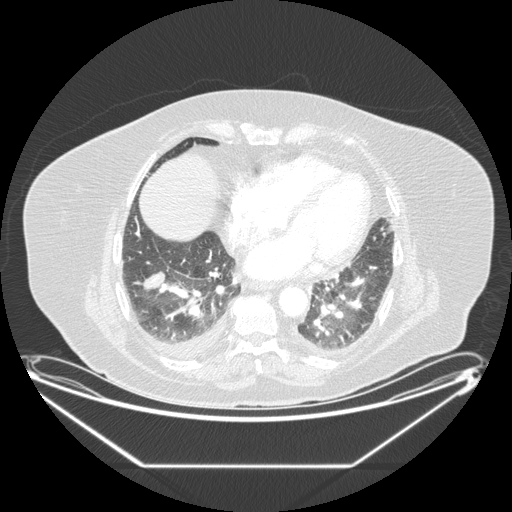
Axial slice 68 of 206 of a chest CT (slice 1 is the lowest), reconstructed with the STANDARD kernel at 120 kVp; 1.25 mm slice thickness and 460 mm image width.
Pulmonary nodule at left=142, top=271, right=166, bottom=291 (box = the union of the readers' outlines on this slice), outlined by all four readers; longest diameter on this slice 23.6 mm on average over the four outlines (22.9–25.2 mm). The readers' prevailing ratings and who disagreed, for the whole nodule: texture 5/5 (solid) by three of four readers; the rest gave 4/5 (one); margin 4/5 from all four readers; most readers (three of four) put sphericity at 3/5 (ovoid), others 5/5 (round) (one); calcification absent from all four readers; internal structure soft tissue from all four readers; subtlety 5/5 by three of four readers; the rest gave 4/5 (one); malignancy likelihood 5/5 by two of four readers; the rest gave 3/5 (one), 4/5 (one). Scale key (1–5): texture non-solid→solid, margin indistinct→circumscribed, sphericity linear→round, subtlety extremely subtle→obvious, malignancy likelihood highly unlikely→highly suspicious of cancer. Box edges are in pixels from the top-left corner of the image.